Chest CT, axial plane, 120 kVp, kernel STANDARD. Slice 310/417 from the bottom of the scan; thickness 1.25 mm; image width 360 mm.
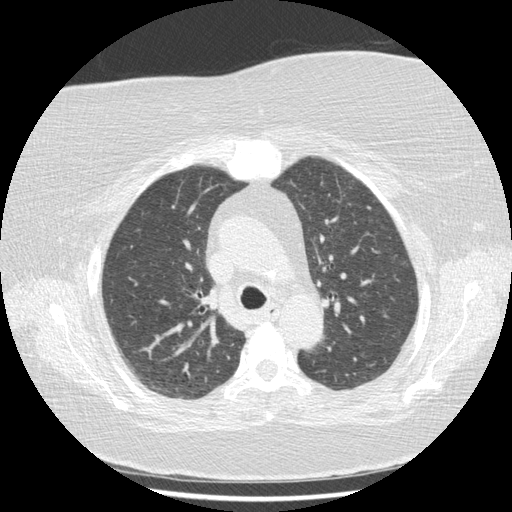
Pulmonary nodule at left=367, top=206, right=370, bottom=210 (box = that reader's outline on this slice), outlined by one of the four readers; longest diameter on this slice 3.5 mm. Ratings by that reader, for the whole nodule: texture 5/5 (solid); margin 5/5 (circumscribed); sphericity 5/5 (round); calcification absent; internal structure soft tissue; subtlety 5/5; malignancy likelihood 3/5. Scale key (1–5): texture non-solid→solid, margin indistinct→circumscribed, sphericity linear→round, subtlety extremely subtle→obvious, malignancy likelihood highly unlikely→highly suspicious of cancer. Box edges are in pixels from the top-left corner of the image.